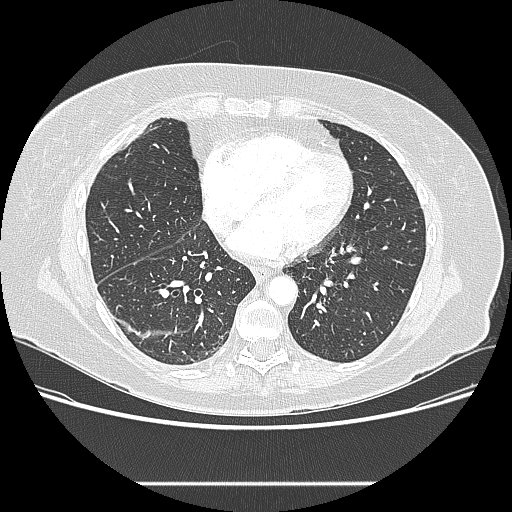
Axial chest CT slice 97 of 238 (counted from the lowest slice); 1.25 mm thick, image width 380 mm. The readers outlined no nodule of 3 mm or more on this slice.
Tube voltage 120 kVp; convolution kernel LUNG.